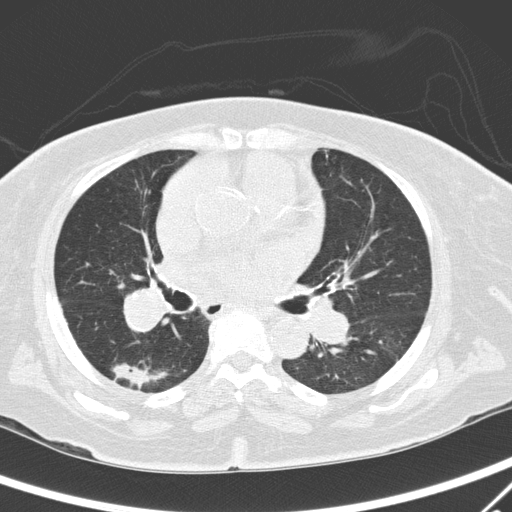
Axial slice 164 of 295 of a chest CT (slice 1 is the lowest), reconstructed with the D kernel at 120 kVp; 2.00 mm slice thickness and 349 mm image width.
Pulmonary nodule, outlined by one of the four readers. Box on this slice left=110, top=355, right=180, bottom=389, that reader's outline on this slice; longest diameter on this slice 47.9 mm. Ratings by that reader, for the whole nodule: texture 4/5; margin 1/5 (indistinct); sphericity 3/5 (ovoid); calcification absent; internal structure soft tissue; subtlety 5/5; malignancy likelihood 5/5. Scale key (1–5): texture non-solid→solid, margin indistinct→circumscribed, sphericity linear→round, subtlety extremely subtle→obvious, malignancy likelihood highly unlikely→highly suspicious of cancer. Box edges are in pixels from the top-left corner of the image.